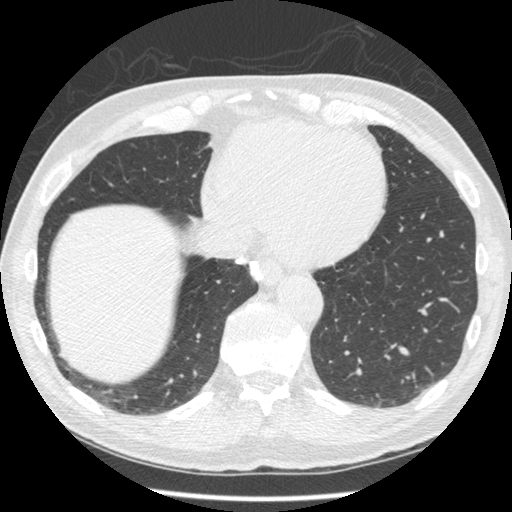
Axial chest CT slice 112 of 481 (counted from the lowest slice); tube voltage 120 kVp, convolution kernel STANDARD; slices 1.25 mm thick, image width 340 mm.
Pulmonary nodule, outlined by one of the four readers. Box on this slice left=59, top=353, right=63, bottom=357, that reader's outline on this slice; longest diameter on this slice 3.3 mm. Ratings by that reader, for the whole nodule: texture 4/5; margin 2/5; sphericity 2/5; calcification absent; internal structure soft tissue; subtlety 1/5; malignancy likelihood 1/5. Scale key (1–5): texture non-solid→solid, margin indistinct→circumscribed, sphericity linear→round, subtlety extremely subtle→obvious, malignancy likelihood highly unlikely→highly suspicious of cancer. Box edges are in pixels from the top-left corner of the image.